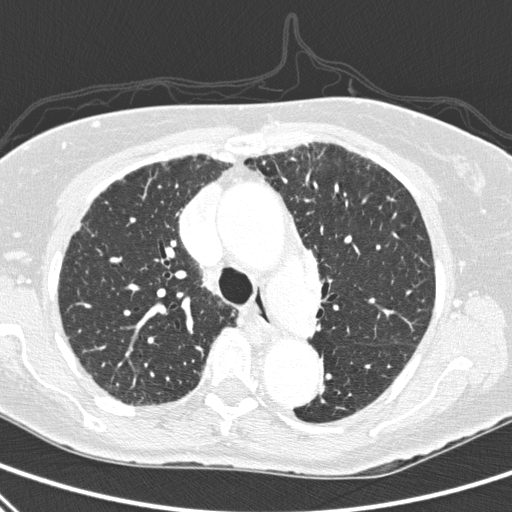
One axial slice (213 of 310, counting up from the lowest) of a chest CT acquired at 120 kVp with the D kernel; the image is 329 mm wide and the slice is 1.00 mm thick.
Pulmonary nodule at left=76, top=223, right=82, bottom=231 (box = the union of the readers' outlines on this slice), outlined by two of the four readers; median longest diameter on this slice 5.1 mm (readers' outlines 4.6–5.5 mm). Ratings, median across the readers with their spread, for the whole nodule: texture 5/5 (solid), both readers agreeing; margin 4.5/5 at the median of two readers, spread 4/5 to 5/5 (circumscribed); sphericity 2.5/5 at the median of two readers, spread 2/5 to 3/5 (ovoid); calcification split among the readers: absent (one), non-central calcification (one); internal structure soft tissue from both readers; subtlety 4.5/5 at the median of two readers, spread 4–5; median malignancy likelihood 2/5 (readers ranged 1–3). Scale key (1–5): texture non-solid→solid, margin indistinct→circumscribed, sphericity linear→round, subtlety extremely subtle→obvious, malignancy likelihood highly unlikely→highly suspicious of cancer. Box edges are in pixels from the top-left corner of the image.